Axial chest CT slice 247 of 305 (counted from the lowest slice); tube voltage 120 kVp, convolution kernel STANDARD; slices 1.25 mm thick, image width 375 mm.
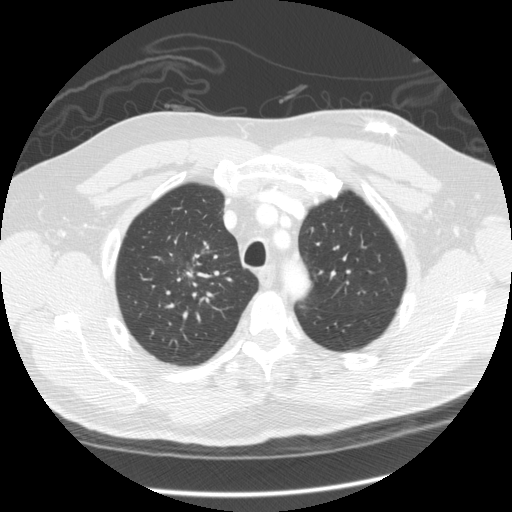
Pulmonary nodule, outlined by three of the four readers, one of them on this slice. Box on this slice left=184, top=264, right=193, bottom=279, the one reader's outline on this slice; longest diameter on this slice 11.8 mm. The readers' prevailing ratings and who disagreed, for the whole nodule: texture split among the readers: 3/5 (part-solid) (one), 4/5 (one), 5/5 (solid) (one); margin split among the readers: 1/5 (indistinct) (one), 3/5 (one), 4/5 (one); sphericity 3/5 (ovoid) by two of three readers; the rest gave 2/5 (one); calcification absent, all three readers agreeing; internal structure soft tissue from all three readers; subtlety 5/5 from all three readers; malignancy likelihood 5/5 from all three readers. Scale key (1–5): texture non-solid→solid, margin indistinct→circumscribed, sphericity linear→round, subtlety extremely subtle→obvious, malignancy likelihood highly unlikely→highly suspicious of cancer. Box edges are in pixels from the top-left corner of the image.